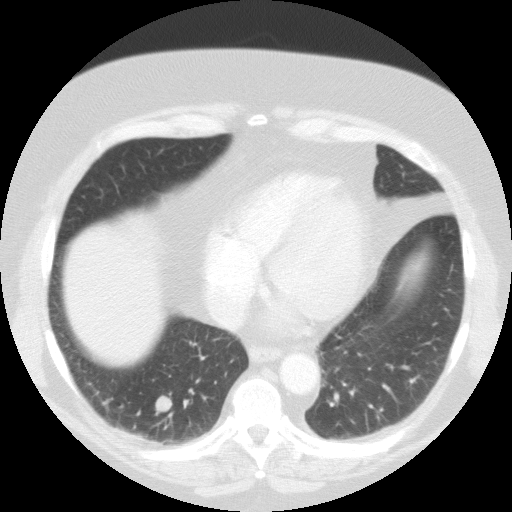
Axial chest CT slice 46 of 111 (counted from the lowest slice); tube voltage 135 kVp, convolution kernel FC01; slices 3.00 mm thick, image width 385 mm.
Pulmonary nodule at left=155, top=395, right=172, bottom=416 (box = the union of the readers' outlines on this slice), outlined by all four readers; longest diameter on this slice 14.0–17.6 mm across the four outlines. The readers' ratings, as ranges where they differ, for the whole nodule: texture 5/5 (solid), all four readers agreeing; margin 5/5 (circumscribed) from all four readers; sphericity 5/5 (round), all four readers agreeing; calcification absent, all four readers agreeing; internal structure soft tissue from all four readers; subtlety from 3/5 to 5/5 across the four readers; malignancy likelihood 2–5/5 (the readers disagree). Scale key (1–5): texture non-solid→solid, margin indistinct→circumscribed, sphericity linear→round, subtlety extremely subtle→obvious, malignancy likelihood highly unlikely→highly suspicious of cancer. Box edges are in pixels from the top-left corner of the image.